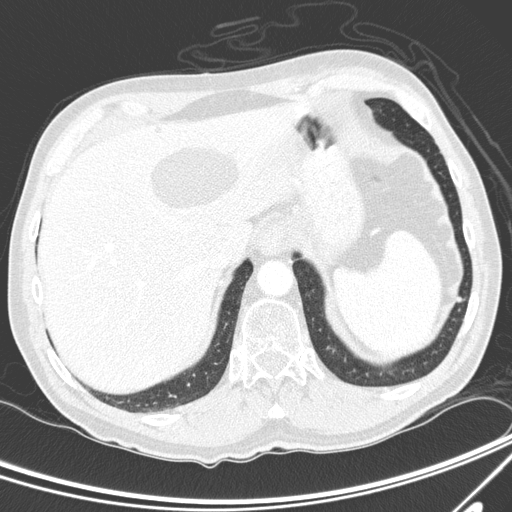
Axial chest CT slice 42 of 300 (counted from the lowest slice); 2.00 mm thick, image width 347 mm. Pulmonary nodule outlined by three of the four readers; box left=457, top=296, right=464, bottom=303 (the union of the readers' outlines on this slice); median longest diameter on this slice 4.9 mm (readers' outlines 3.8–5.2 mm). Ratings, median across the readers with their spread, for the whole nodule: texture 5/5 (solid), all three readers agreeing; median margin 5/5 (circumscribed) (readers ranged 4/5 to 5/5 (circumscribed)); median sphericity 4/5 (readers ranged 4/5 to 5/5 (round)); calcification absent from all three readers; internal structure soft tissue from all three readers; median subtlety 4/5 (readers ranged 3–4); malignancy likelihood 3/5 at the median of three readers, spread 2–3. Scale key (1–5): texture non-solid→solid, margin indistinct→circumscribed, sphericity linear→round, subtlety extremely subtle→obvious, malignancy likelihood highly unlikely→highly suspicious of cancer. Box edges are in pixels from the top-left corner of the image.
Tube voltage 120 kVp; convolution kernel D.